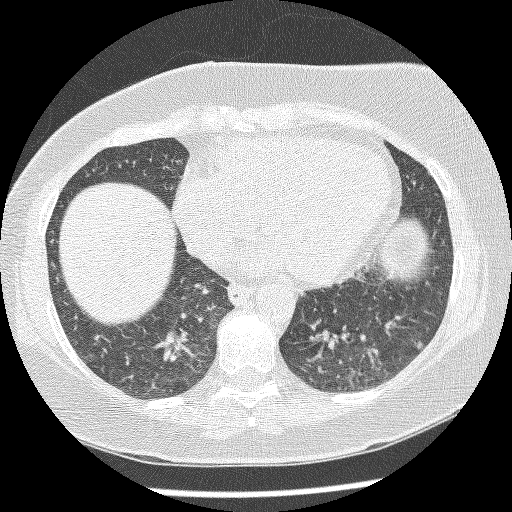
Axial chest CT slice 93 of 220 (counted from the lowest slice); 1.25 mm thick, image width 306 mm. Pulmonary nodule at left=417, top=342, right=422, bottom=348 (box = that reader's outline on this slice), outlined by one of the four readers; longest diameter on this slice 4.0 mm. Ratings by that reader, for the whole nodule: texture 3/5 (part-solid); margin 3/5; sphericity 3/5 (ovoid); calcification absent; internal structure soft tissue; subtlety 2/5; malignancy likelihood 3/5. Scale key (1–5): texture non-solid→solid, margin indistinct→circumscribed, sphericity linear→round, subtlety extremely subtle→obvious, malignancy likelihood highly unlikely→highly suspicious of cancer. Box edges are in pixels from the top-left corner of the image.
Scan settings: 120 kVp, BONE reconstruction kernel.